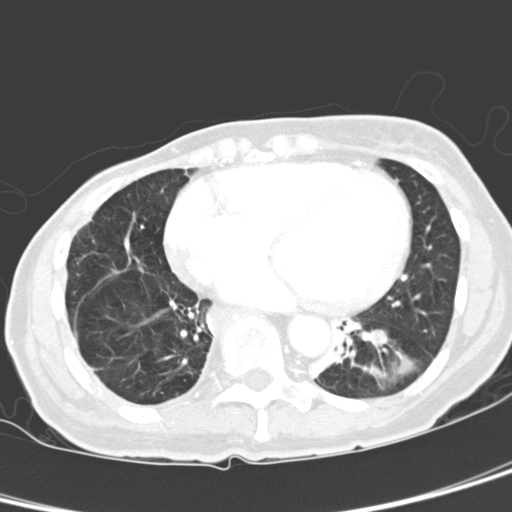
Axial chest CT slice 135 of 321 (counted from the lowest slice); tube voltage 120 kVp, convolution kernel D; slices 2.00 mm thick, image width 285 mm.
Pulmonary nodule, outlined by all four readers. Box on this slice left=369, top=329, right=388, bottom=349, the union of the readers' outlines on this slice; the four outlines give a longest diameter on this slice between 10.3 and 11.4 mm. Ratings across the readers, for the whole nodule: texture from 4/5 to 5/5 (solid) across the four readers; margin from 3/5 to 5/5 (circumscribed) across the four readers; sphericity from 4/5 to 5/5 (round) across the four readers; calcification absent, all four readers agreeing; internal structure soft tissue, all four readers agreeing; subtlety 4–5/5 (the readers disagree); malignancy likelihood 2–5/5 (the readers disagree). Scale key (1–5): texture non-solid→solid, margin indistinct→circumscribed, sphericity linear→round, subtlety extremely subtle→obvious, malignancy likelihood highly unlikely→highly suspicious of cancer. Box edges are in pixels from the top-left corner of the image.